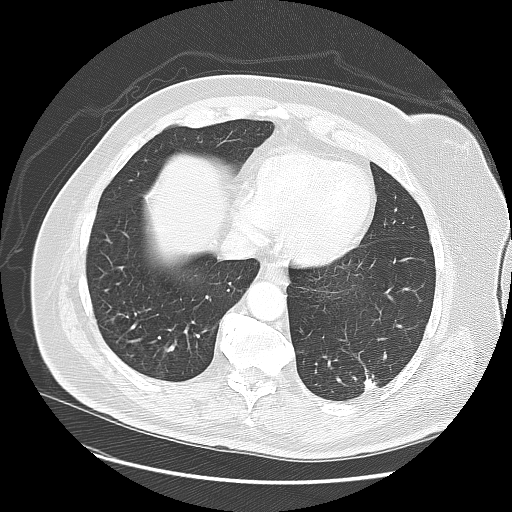
Axial chest CT slice 50 of 140 (counted from the lowest slice); tube voltage 120 kVp, convolution kernel LUNG; slices 2.50 mm thick, image width 400 mm.
Pulmonary nodule outlined by all four readers, one of them on this slice; box left=116, top=313, right=122, bottom=316 (the one reader's outline on this slice); longest diameter on this slice 5.2 mm. Ratings, by the readers' most common answer with dissent counted, for the whole nodule: texture 5/5 (solid) from all four readers; margin 5/5 (circumscribed) by three of four readers; the rest gave 4/5 (one); sphericity 3/5 (ovoid) by two of four readers; the rest gave 4/5 (one), 5/5 (round) (one); calcification solid calcification by three of four readers, absent (one); internal structure soft tissue from all four readers; most readers (three of four) put subtlety at 4/5, others 5/5 (one); most readers (three of four) put malignancy likelihood at 1/5, others 3/5 (one). Scale key (1–5): texture non-solid→solid, margin indistinct→circumscribed, sphericity linear→round, subtlety extremely subtle→obvious, malignancy likelihood highly unlikely→highly suspicious of cancer. Box edges are in pixels from the top-left corner of the image.